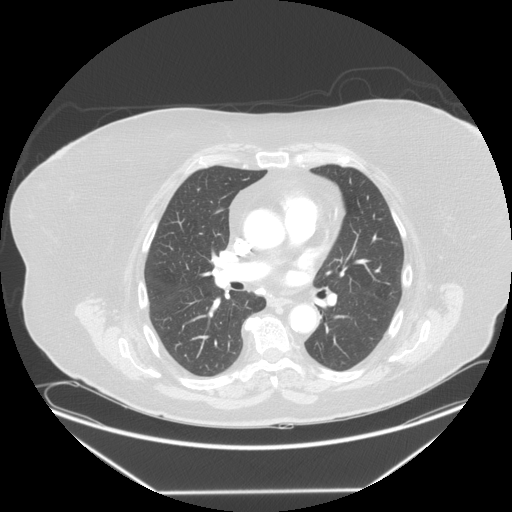
Axial chest CT slice 80 of 139 (counted from the lowest slice); tube voltage 120 kVp, convolution kernel STANDARD; slices 2.50 mm thick, image width 460 mm.
Pulmonary nodule, outlined by three of the four readers, one of them on this slice. Box on this slice left=214, top=208, right=224, bottom=215, the one reader's outline on this slice; longest diameter on this slice 10.5 mm. Median ratings and the readers' spread, for the whole nodule: texture 5/5 (solid), all three readers agreeing; median margin 5/5 (circumscribed) (readers ranged 4/5 to 5/5 (circumscribed)); median sphericity 4/5 (readers ranged 3/5 (ovoid) to 5/5 (round)); calcification absent from all three readers; internal structure soft tissue from all three readers; subtlety 5/5, all three readers agreeing; malignancy likelihood 3/5 at the median of three readers, spread 3–5. Scale key (1–5): texture non-solid→solid, margin indistinct→circumscribed, sphericity linear→round, subtlety extremely subtle→obvious, malignancy likelihood highly unlikely→highly suspicious of cancer. Box edges are in pixels from the top-left corner of the image.